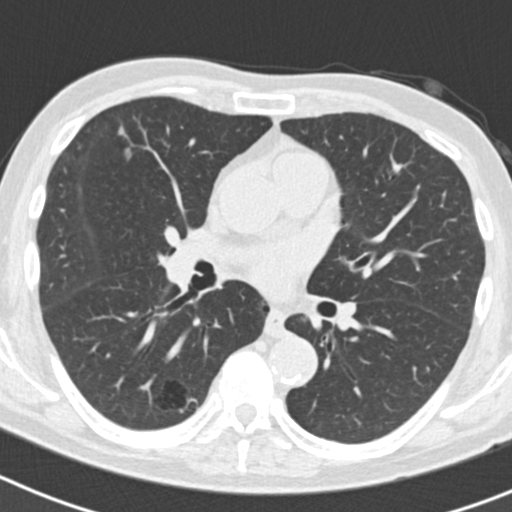
Axial slice 104 of 186 of a chest CT (slice 1 is the lowest), reconstructed with the B30f kernel at 120 kVp; 2.00 mm slice thickness and 300 mm image width.
Two pulmonary nodules are outlined on this slice; from the image's left to its right: (1) Pulmonary nodule at left=117, top=125, right=126, bottom=136 (box = the union of the readers' outlines on this slice), outlined by three of the four readers; median longest diameter on this slice 6.3 mm (readers' outlines 6.1–7.1 mm). Ratings, median across the readers with their spread, for the whole nodule: texture 4/5 at the median of three readers, spread 4/5 to 5/5 (solid); margin 4/5, all three readers agreeing; sphericity 4/5 at the median of three readers, spread 3/5 (ovoid) to 4/5; calcification absent, all three readers agreeing; internal structure soft tissue, all three readers agreeing; subtlety 3/5 at the median of three readers, spread 2–4; malignancy likelihood 2/5 at the median of three readers, spread 1–3. (2) Pulmonary nodule at left=123, top=146, right=133, bottom=162 (box = the union of the readers' outlines on this slice), outlined by three of the four readers; median longest diameter on this slice 9.0 mm (readers' outlines 8.9–9.1 mm). Median ratings and the readers' spread, for the whole nodule: texture 5/5 (solid) at the median of three readers, spread 3/5 (part-solid) to 5/5 (solid); median margin 4/5 (readers ranged 2/5 to 5/5 (circumscribed)); median sphericity 3/5 (ovoid) (readers ranged 3/5 (ovoid) to 4/5); calcification absent, all three readers agreeing; internal structure soft tissue from all three readers; subtlety 4/5, all three readers agreeing; malignancy likelihood 2/5 at the median of three readers, spread 2–3. Scale key (1–5): texture non-solid→solid, margin indistinct→circumscribed, sphericity linear→round, subtlety extremely subtle→obvious, malignancy likelihood highly unlikely→highly suspicious of cancer. Box edges are in pixels from the top-left corner of the image.